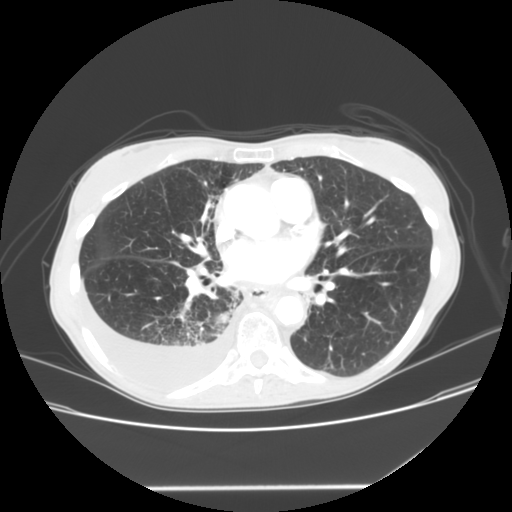
This is axial slice 64 of 133 (slice 1 is the lowest) of a chest CT; the image is 360 mm wide and the slice is 2.50 mm thick. Pulmonary nodule outlined by two of the four readers, one of them on this slice; box left=216, top=312, right=230, bottom=324 (the one reader's outline on this slice); longest diameter on this slice 11.3 mm. Median ratings and the readers' spread, for the whole nodule: median texture 4.5/5 (readers ranged 4/5 to 5/5 (solid)); margin 5/5 (circumscribed) from both readers; sphericity 4.5/5 at the median of two readers, spread 4/5 to 5/5 (round); calcification absent from both readers; internal structure soft tissue, both readers agreeing; subtlety 5/5 from both readers; median malignancy likelihood 2.5/5 (readers ranged 2–3). Scale key (1–5): texture non-solid→solid, margin indistinct→circumscribed, sphericity linear→round, subtlety extremely subtle→obvious, malignancy likelihood highly unlikely→highly suspicious of cancer. Box edges are in pixels from the top-left corner of the image.
Acquired at 120 kVp and reconstructed with the STANDARD kernel.